Chest CT, axial plane, 120 kVp, kernel STANDARD. Slice 171/248 from the bottom of the scan; thickness 1.25 mm; image width 360 mm.
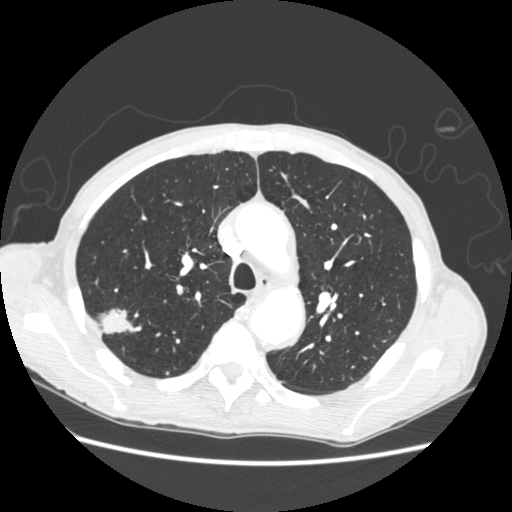
Pulmonary nodule at left=95, top=308, right=138, bottom=335 (box = the union of the readers' outlines on this slice), outlined by all four readers; median longest diameter on this slice 26.2 mm (readers' outlines 22.1–32.3 mm). Median ratings and the readers' spread, for the whole nodule: texture 5/5 (solid), all four readers agreeing; margin 4.5/5 at the median of four readers, spread 2/5 to 5/5 (circumscribed); median sphericity 3/5 (ovoid) (readers ranged 3/5 (ovoid) to 4/5); calcification absent, all four readers agreeing; internal structure soft tissue, all four readers agreeing; subtlety 5/5 from all four readers; malignancy likelihood 5/5 at the median of four readers, spread 3–5. Scale key (1–5): texture non-solid→solid, margin indistinct→circumscribed, sphericity linear→round, subtlety extremely subtle→obvious, malignancy likelihood highly unlikely→highly suspicious of cancer. Box edges are in pixels from the top-left corner of the image.